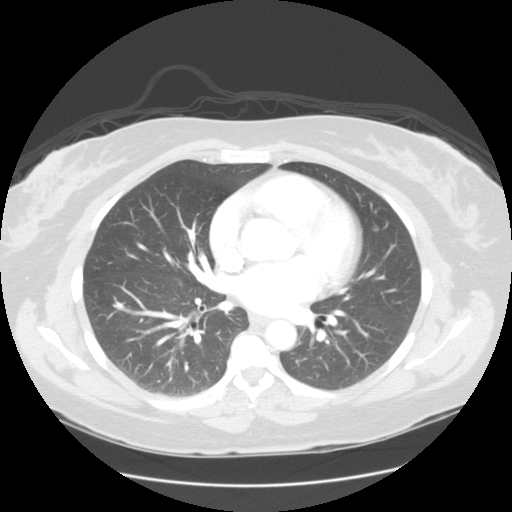
Axial chest CT slice 81 of 133 (counted from the lowest slice); 2.50 mm thick, image width 380 mm. Pulmonary nodule outlined by three of the four readers; box left=372, top=225, right=380, bottom=232 (the union of the readers' outlines on this slice); the three outlines give a longest diameter on this slice between 5.0 and 6.3 mm. The readers' ratings, as ranges where they differ, for the whole nodule: texture from 4/5 to 5/5 (solid) across the three readers; margin from 3/5 to 5/5 (circumscribed) across the three readers; sphericity from 4/5 to 5/5 (round) across the three readers; calcification absent from all three readers; internal structure soft tissue, all three readers agreeing; subtlety 1–4/5 (the readers disagree); malignancy likelihood rated between 2 and 3 out of 5 by the three readers. Scale key (1–5): texture non-solid→solid, margin indistinct→circumscribed, sphericity linear→round, subtlety extremely subtle→obvious, malignancy likelihood highly unlikely→highly suspicious of cancer. Box edges are in pixels from the top-left corner of the image.
Tube voltage 120 kVp; convolution kernel STANDARD.